Chest CT, axial plane, 130 kVp, kernel B31s. Slice 87/121 from the bottom of the scan; thickness 3.00 mm; image width 392 mm.
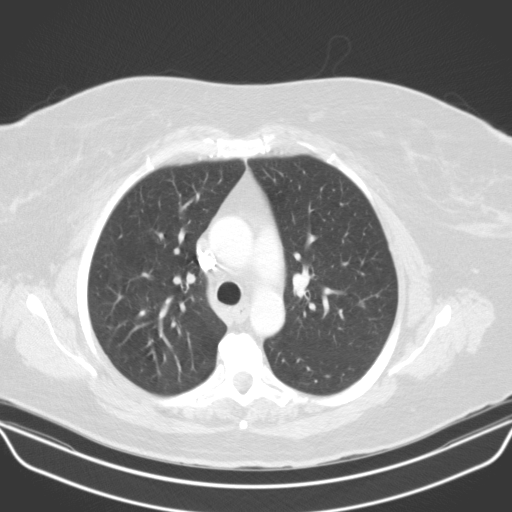
None of the four readers outlined a nodule of 3 mm or more on this slice.